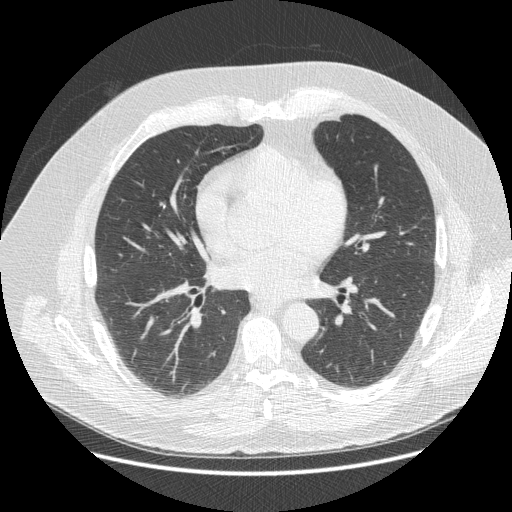
Chest CT, axial plane, 120 kVp, kernel STANDARD. Slice 247/477 from the bottom of the scan; thickness 1.25 mm; image width 400 mm.
Pulmonary nodule, outlined by all four readers, one of them on this slice. Box on this slice left=160, top=201, right=166, bottom=209, the one reader's outline on this slice; longest diameter on this slice 6.7 mm. The readers' ratings, as ranges where they differ, for the whole nodule: texture from 4/5 to 5/5 (solid) across the four readers; margin from 4/5 to 5/5 (circumscribed) across the four readers; sphericity from 2/5 to 4/5 across the four readers; calcification: solid calcification (three), absent (one); internal structure soft tissue from all four readers; subtlety 5/5, all four readers agreeing; malignancy likelihood rated between 1 and 4 out of 5 by the four readers. Scale key (1–5): texture non-solid→solid, margin indistinct→circumscribed, sphericity linear→round, subtlety extremely subtle→obvious, malignancy likelihood highly unlikely→highly suspicious of cancer. Box edges are in pixels from the top-left corner of the image.